Axial chest CT slice 96 of 193 (counted from the lowest slice); tube voltage 120 kVp, convolution kernel B30f; slices 2.00 mm thick, image width 310 mm.
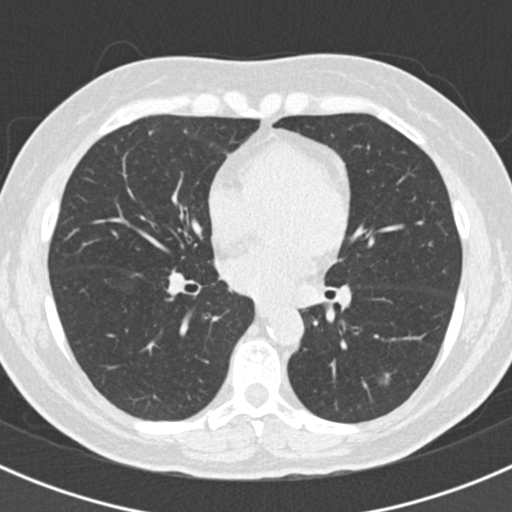
Pulmonary nodule, outlined by three of the four readers. Box on this slice left=376, top=372, right=397, bottom=386, the union of the readers' outlines on this slice; longest diameter on this slice 11.1 mm on average over the three outlines (9.0–14.4 mm). Ratings, by the readers' most common answer with dissent counted, for the whole nodule: texture split among the readers: 1/5 (non-solid) (one), 2/5 (one), 3/5 (part-solid) (one); most readers (two of three) put margin at 3/5, others 2/5 (one); most readers (two of three) put sphericity at 4/5, others 2/5 (one); calcification absent, all three readers agreeing; internal structure soft tissue from all three readers; subtlety split among the readers: 2/5 (one), 3/5 (one), 5/5 (one); malignancy likelihood 3/5, all three readers agreeing. Scale key (1–5): texture non-solid→solid, margin indistinct→circumscribed, sphericity linear→round, subtlety extremely subtle→obvious, malignancy likelihood highly unlikely→highly suspicious of cancer. Box edges are in pixels from the top-left corner of the image.